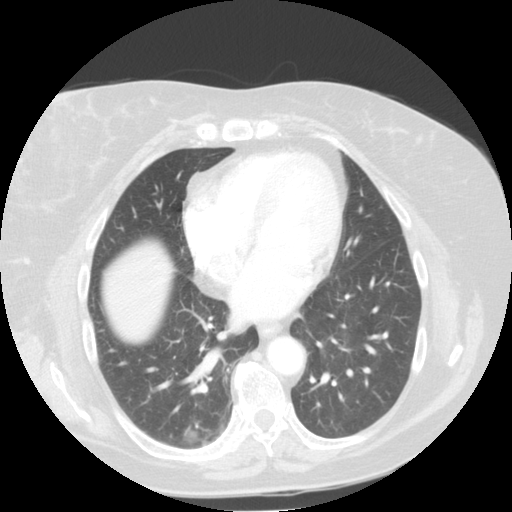
This is axial slice 56 of 113 (slice 1 is the lowest) of a chest CT; the image is 360 mm wide and the slice is 2.50 mm thick. Pulmonary nodule outlined by all four readers; box left=182, top=427, right=200, bottom=445 (the union of the readers' outlines on this slice); the four outlines give a longest diameter on this slice between 7.9 and 14.5 mm. Ratings across the readers, for the whole nodule: texture 5/5 (solid), all four readers agreeing; margin from 4/5 to 5/5 (circumscribed) across the four readers; sphericity from 3/5 (ovoid) to 5/5 (round) across the four readers; calcification absent from all four readers; internal structure soft tissue, all four readers agreeing; subtlety 5/5 from all four readers; malignancy likelihood rated between 2 and 5 out of 5 by the four readers. Scale key (1–5): texture non-solid→solid, margin indistinct→circumscribed, sphericity linear→round, subtlety extremely subtle→obvious, malignancy likelihood highly unlikely→highly suspicious of cancer. Box edges are in pixels from the top-left corner of the image.
Tube voltage 120 kVp; convolution kernel STANDARD.